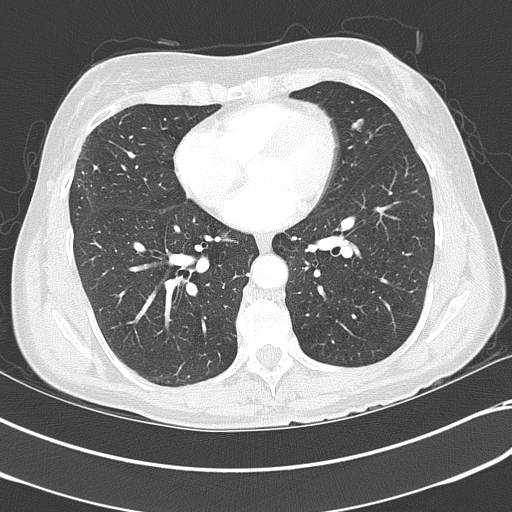
One axial slice (171 of 351, counting up from the lowest) of a chest CT acquired at 120 kVp with the B70f kernel; the image is 329 mm wide and the slice is 2.00 mm thick.
Pulmonary nodule, outlined by all four readers. Box on this slice left=351, top=118, right=364, bottom=132, the union of the readers' outlines on this slice; longest diameter on this slice 7.7 mm on average over the four outlines (5.2–10.5 mm). The readers' prevailing ratings and who disagreed, for the whole nodule: most readers (three of four) put texture at 5/5 (solid), others 4/5 (one); margin 4/5 by three of four readers; the rest gave 3/5 (one); sphericity 2/5 by two of four readers; the rest gave 3/5 (ovoid) (one), 4/5 (one); calcification absent from all four readers; internal structure soft tissue, all four readers agreeing; subtlety split among the readers: 3/5 (two), 4/5 (two); malignancy likelihood 1/5 by two of four readers; the rest gave 3/5 (one), 4/5 (one). Scale key (1–5): texture non-solid→solid, margin indistinct→circumscribed, sphericity linear→round, subtlety extremely subtle→obvious, malignancy likelihood highly unlikely→highly suspicious of cancer. Box edges are in pixels from the top-left corner of the image.